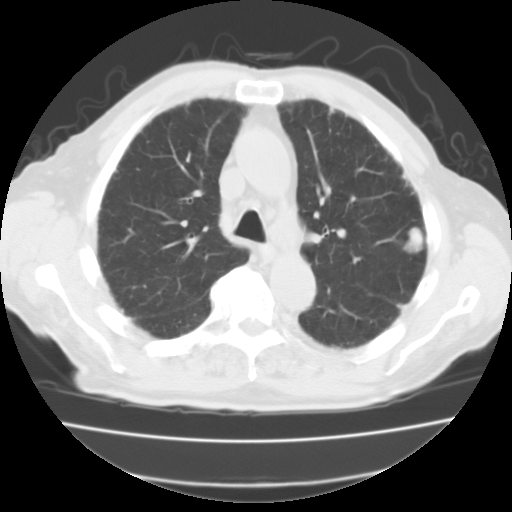
Chest CT, axial plane, 135 kVp, kernel FC01. Slice 70/111 from the bottom of the scan; thickness 3.00 mm; image width 366 mm.
Pulmonary nodule outlined by all four readers; box left=403, top=227, right=425, bottom=253 (the union of the readers' outlines on this slice); longest diameter on this slice 19.4 mm on average over the four outlines (18.4–20.1 mm). Ratings, by the readers' most common answer with dissent counted, for the whole nodule: texture 5/5 (solid), all four readers agreeing; margin 5/5 (circumscribed), all four readers agreeing; sphericity 3/5 (ovoid) by three of four readers; the rest gave 5/5 (round) (one); calcification absent, all four readers agreeing; internal structure soft tissue from all four readers; subtlety 5/5, all four readers agreeing; malignancy likelihood split among the readers: 2/5 (one), 3/5 (one), 4/5 (one), 5/5 (one). Scale key (1–5): texture non-solid→solid, margin indistinct→circumscribed, sphericity linear→round, subtlety extremely subtle→obvious, malignancy likelihood highly unlikely→highly suspicious of cancer. Box edges are in pixels from the top-left corner of the image.